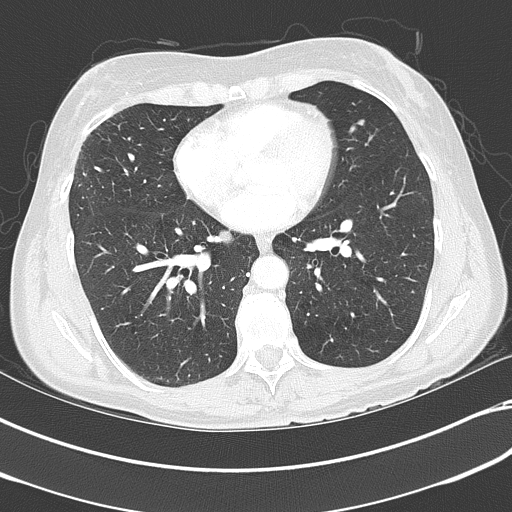
Axial slice 173 of 351 of a chest CT (slice 1 is the lowest), reconstructed with the B70f kernel at 120 kVp; 2.00 mm slice thickness and 329 mm image width.
Pulmonary nodule, outlined by all four readers, two of them on this slice. Box on this slice left=357, top=119, right=365, bottom=126, the union of the readers' outlines on this slice; median longest diameter on this slice 5.5 mm (readers' outlines 5.2–5.7 mm). Median ratings and the readers' spread, for the whole nodule: texture 5/5 (solid) at the median of four readers, spread 4/5 to 5/5 (solid); margin 4/5 at the median of four readers, spread 3/5 to 4/5; median sphericity 2.5/5 (readers ranged 2/5 to 4/5); calcification absent from all four readers; internal structure soft tissue from all four readers; median subtlety 3.5/5 (readers ranged 3–4); malignancy likelihood 2/5 at the median of four readers, spread 1–4. Scale key (1–5): texture non-solid→solid, margin indistinct→circumscribed, sphericity linear→round, subtlety extremely subtle→obvious, malignancy likelihood highly unlikely→highly suspicious of cancer. Box edges are in pixels from the top-left corner of the image.